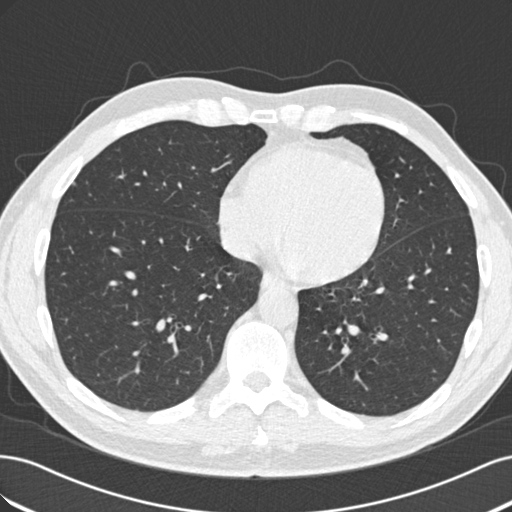
One axial slice (88 of 219, counting up from the lowest) of a chest CT acquired at 120 kVp with the B30f kernel; the image is 360 mm wide and the slice is 2.00 mm thick.
Pulmonary nodule, outlined by one of the four readers. Box on this slice left=71, top=182, right=75, bottom=185, that reader's outline on this slice; longest diameter on this slice 3.1 mm. That reader's ratings, for the whole nodule: texture 5/5 (solid); margin 5/5 (circumscribed); sphericity 3/5 (ovoid); calcification absent; internal structure soft tissue; subtlety 4/5; malignancy likelihood 1/5. Scale key (1–5): texture non-solid→solid, margin indistinct→circumscribed, sphericity linear→round, subtlety extremely subtle→obvious, malignancy likelihood highly unlikely→highly suspicious of cancer. Box edges are in pixels from the top-left corner of the image.